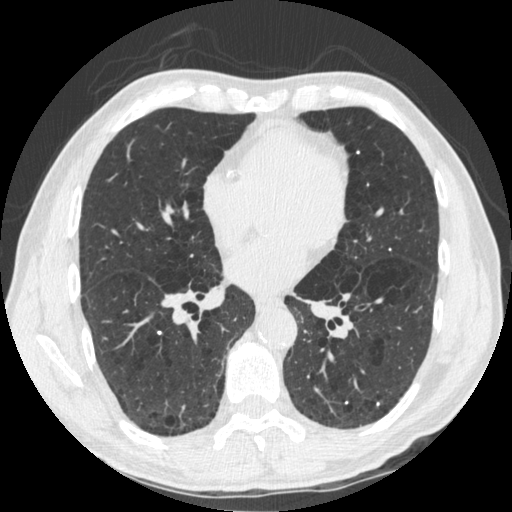
Axial slice 225 of 535 of a chest CT (slice 1 is the lowest), reconstructed with the STANDARD kernel at 120 kVp; 1.25 mm slice thickness and 340 mm image width.
No nodule of 3 mm or larger was outlined by any of the four readers on this slice.